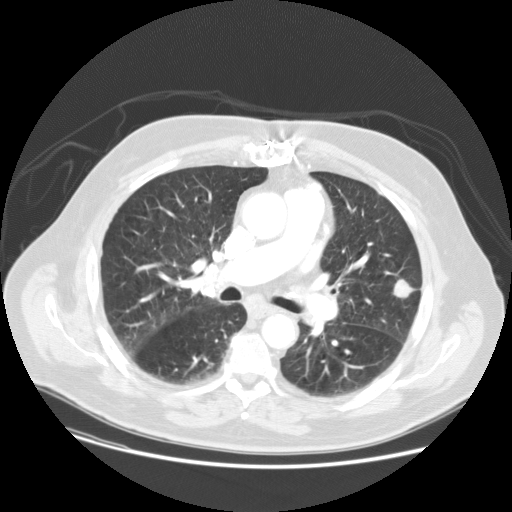
Axial chest CT slice 85 of 133 (counted from the lowest slice); tube voltage 120 kVp, convolution kernel STANDARD; slices 2.50 mm thick, image width 400 mm.
Pulmonary nodule, outlined by all four readers. Box on this slice left=392, top=277, right=418, bottom=298, the union of the readers' outlines on this slice; longest diameter on this slice 18.8 mm on average over the four outlines (17.6–19.9 mm). The readers' prevailing ratings and who disagreed, for the whole nodule: texture 5/5 (solid) from all four readers; margin split among the readers: 4/5 (two), 5/5 (circumscribed) (two); sphericity 3/5 (ovoid) by two of four readers; the rest gave 4/5 (one), 5/5 (round) (one); calcification absent, all four readers agreeing; internal structure soft tissue from all four readers; subtlety 5/5 by three of four readers; the rest gave 3/5 (one); malignancy likelihood 5/5 by two of four readers; the rest gave 2/5 (one), 4/5 (one). Scale key (1–5): texture non-solid→solid, margin indistinct→circumscribed, sphericity linear→round, subtlety extremely subtle→obvious, malignancy likelihood highly unlikely→highly suspicious of cancer. Box edges are in pixels from the top-left corner of the image.